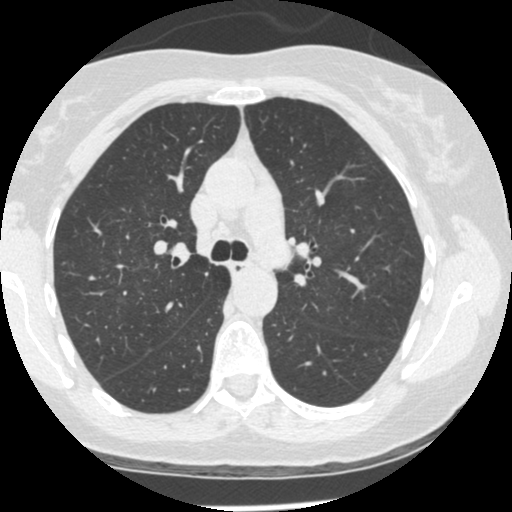
Slice 296/465 of a chest CT, counting up from the lowest; image width 300 mm, slice thickness 1.25 mm. Pulmonary nodule at left=115, top=297, right=126, bottom=304 (box = that reader's outline on this slice), outlined by one of the four readers; longest diameter on this slice 6.6 mm. Ratings by that reader, for the whole nodule: texture 1/5 (non-solid); margin 1/5 (indistinct); sphericity 3/5 (ovoid); calcification absent; internal structure soft tissue; subtlety 5/5; malignancy likelihood 3/5. Scale key (1–5): texture non-solid→solid, margin indistinct→circumscribed, sphericity linear→round, subtlety extremely subtle→obvious, malignancy likelihood highly unlikely→highly suspicious of cancer. Box edges are in pixels from the top-left corner of the image.
Tube voltage 120 kVp; convolution kernel STANDARD.